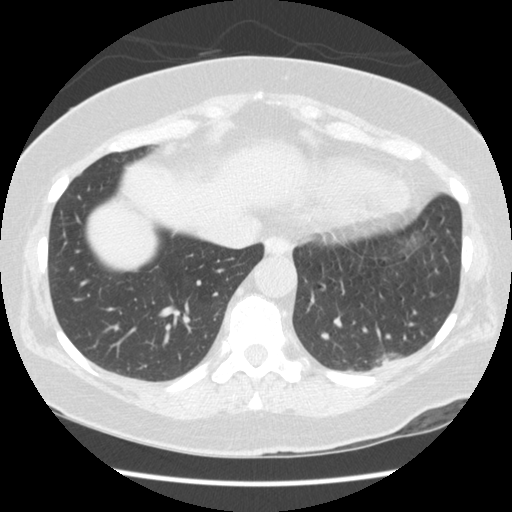
This is axial slice 42 of 154 (slice 1 is the lowest) of a chest CT; the image is 330 mm wide and the slice is 2.50 mm thick. Pulmonary nodule at left=376, top=354, right=398, bottom=365 (box = that reader's outline on this slice), outlined by one of the four readers; longest diameter on this slice 14.9 mm. Ratings by that reader, for the whole nodule: texture 3/5 (part-solid); margin 3/5; sphericity 4/5; calcification absent; internal structure soft tissue; subtlety 4/5; malignancy likelihood 1/5. Scale key (1–5): texture non-solid→solid, margin indistinct→circumscribed, sphericity linear→round, subtlety extremely subtle→obvious, malignancy likelihood highly unlikely→highly suspicious of cancer. Box edges are in pixels from the top-left corner of the image.
Tube voltage 120 kVp; convolution kernel STANDARD.